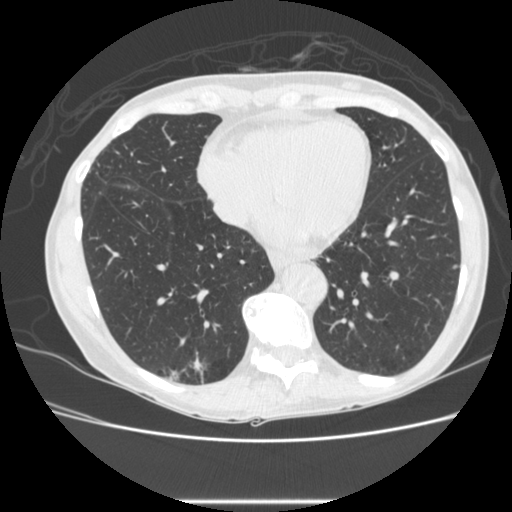
Slice 97/265 of a chest CT, counting up from the lowest; image width 343 mm, slice thickness 1.25 mm. Pulmonary nodule outlined by three of the four readers; box left=452, top=264, right=458, bottom=269 (the union of the readers' outlines on this slice); longest diameter on this slice 3.0–4.8 mm across the three outlines. Ratings across the readers, for the whole nodule: texture from 4/5 to 5/5 (solid) across the three readers; margin 5/5 (circumscribed) from all three readers; sphericity from 3/5 (ovoid) to 5/5 (round) across the three readers; calcification: absent (two), central calcification (one); internal structure soft tissue, all three readers agreeing; subtlety 3–5/5 (the readers disagree); malignancy likelihood 2/5 from all three readers. Scale key (1–5): texture non-solid→solid, margin indistinct→circumscribed, sphericity linear→round, subtlety extremely subtle→obvious, malignancy likelihood highly unlikely→highly suspicious of cancer. Box edges are in pixels from the top-left corner of the image.
Tube voltage 120 kVp; convolution kernel STANDARD.